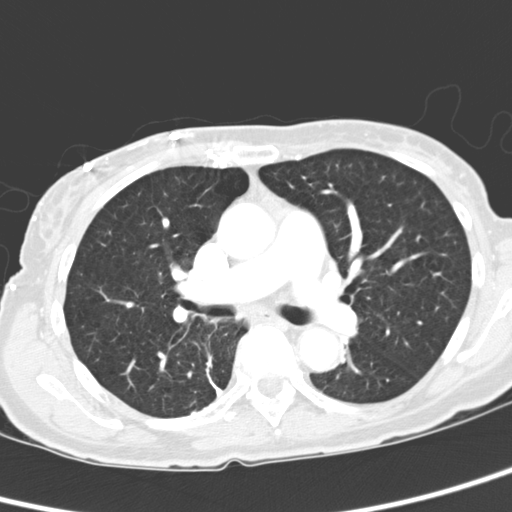
Chest CT, axial plane, 120 kVp, kernel D. Slice 193/321 from the bottom of the scan; thickness 2.00 mm; image width 285 mm.
None of the four readers outlined a nodule of 3 mm or more on this slice.